Chest CT, axial plane, 120 kVp, kernel B70f. Slice 114/351 from the bottom of the scan; thickness 2.00 mm; image width 329 mm.
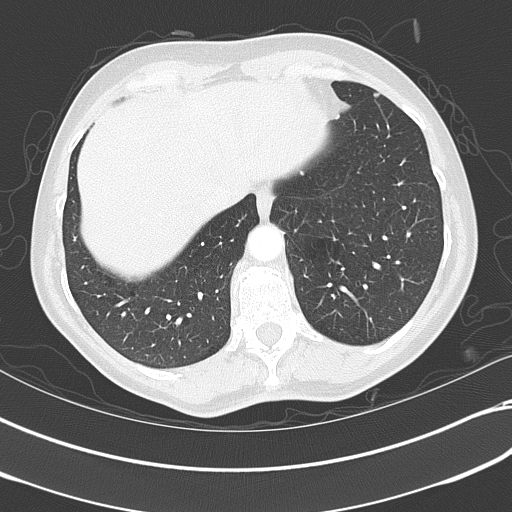
Two pulmonary nodules on this slice, listed from the image's left to its right. (1) Pulmonary nodule at left=300, top=171, right=304, bottom=175 (box = the union of the readers' outlines on this slice), outlined by two of the four readers; the two outlines give a longest diameter on this slice between 3.2 and 3.6 mm. The readers' ratings, as ranges where they differ, for the whole nodule: texture 5/5 (solid), both readers agreeing; margin from 4/5 to 5/5 (circumscribed) across the two readers; sphericity from 4/5 to 5/5 (round) across the two readers; calcification split among the readers: solid calcification (one), absent (one); internal structure soft tissue from both readers; subtlety from 4/5 to 5/5 across the two readers; malignancy likelihood rated between 1 and 2 out of 5 by the two readers. (2) Pulmonary nodule at left=373, top=93, right=379, bottom=98 (box = that reader's outline on this slice), outlined by one of the four readers; longest diameter on this slice 4.3 mm. Ratings by that reader, for the whole nodule: texture 5/5 (solid); margin 5/5 (circumscribed); sphericity 3/5 (ovoid); calcification absent; internal structure soft tissue; subtlety 2/5; malignancy likelihood 2/5. Scale key (1–5): texture non-solid→solid, margin indistinct→circumscribed, sphericity linear→round, subtlety extremely subtle→obvious, malignancy likelihood highly unlikely→highly suspicious of cancer. Box edges are in pixels from the top-left corner of the image.